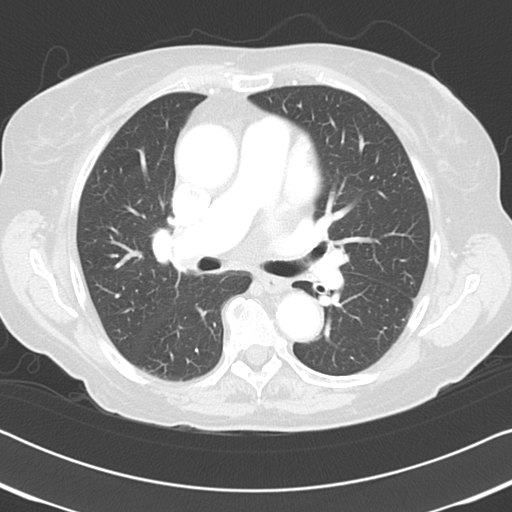
Axial slice 61 of 96 of a chest CT (slice 1 is the lowest), reconstructed with the B45f kernel at 120 kVp; 3.00 mm slice thickness and 330 mm image width.
No nodule 3 mm or larger was outlined here by any reader.